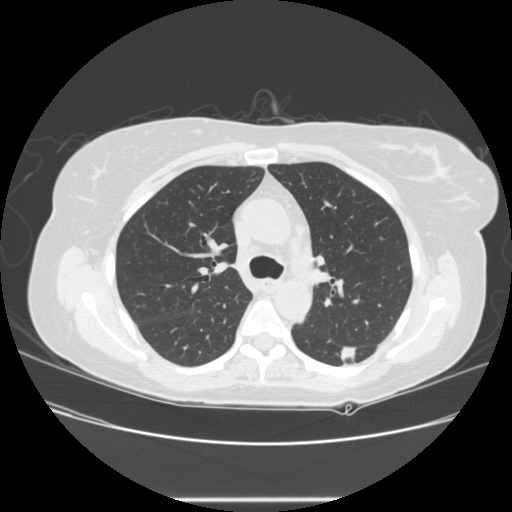
Chest CT, axial plane, 120 kVp, kernel STANDARD. Slice 168/245 from the bottom of the scan; thickness 1.25 mm; image width 374 mm.
Pulmonary nodule, outlined by all four readers. Box on this slice left=340, top=346, right=357, bottom=364, the union of the readers' outlines on this slice; longest diameter on this slice 13.0–15.1 mm across the four outlines. Ratings across the readers, for the whole nodule: texture 5/5 (solid) from all four readers; margin from 1/5 (indistinct) to 4/5 across the four readers; sphericity from 2/5 to 4/5 across the four readers; calcification absent from all four readers; internal structure soft tissue from all four readers; subtlety 5/5, all four readers agreeing; malignancy likelihood 4–5/5 (the readers disagree). Scale key (1–5): texture non-solid→solid, margin indistinct→circumscribed, sphericity linear→round, subtlety extremely subtle→obvious, malignancy likelihood highly unlikely→highly suspicious of cancer. Box edges are in pixels from the top-left corner of the image.